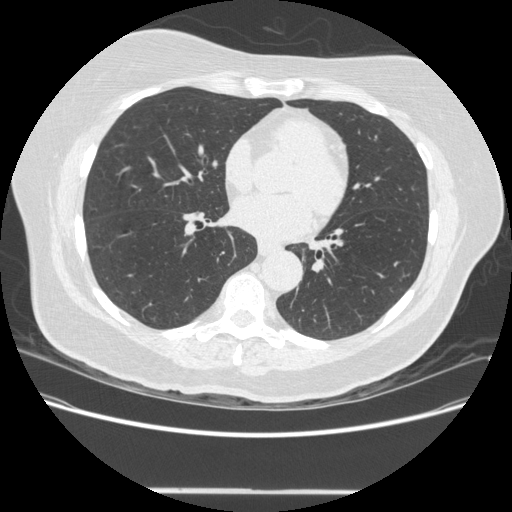
This is axial slice 207 of 481 (slice 1 is the lowest) of a chest CT; the image is 380 mm wide and the slice is 1.25 mm thick. This slice carries no reader outline of a nodule 3 mm or larger.
Tube voltage 120 kVp; convolution kernel STANDARD.